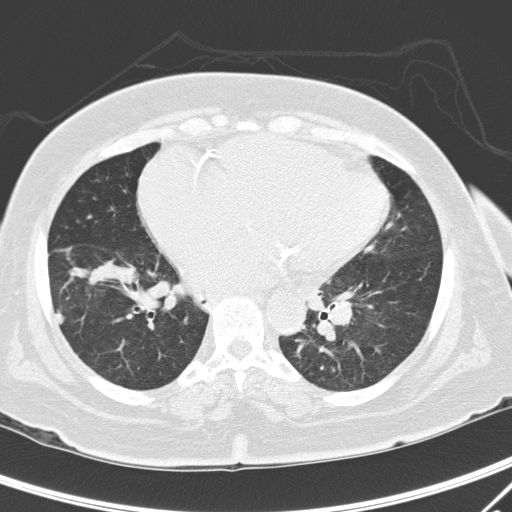
One axial slice (125 of 295, counting up from the lowest) of a chest CT acquired at 120 kVp with the D kernel; the image is 349 mm wide and the slice is 2.00 mm thick.
Pulmonary nodule outlined by three of the four readers; box left=54, top=314, right=65, bottom=324 (the union of the readers' outlines on this slice); median longest diameter on this slice 7.8 mm (readers' outlines 7.0–8.3 mm). Median ratings and the readers' spread, for the whole nodule: median texture 5/5 (solid) (readers ranged 4/5 to 5/5 (solid)); margin 4/5 at the median of three readers, spread 1/5 (indistinct) to 4/5; sphericity 3/5 (ovoid) from all three readers; calcification absent, all three readers agreeing; internal structure soft tissue from all three readers; subtlety 5/5 at the median of three readers, spread 4–5; median malignancy likelihood 3/5 (readers ranged 1–4). Scale key (1–5): texture non-solid→solid, margin indistinct→circumscribed, sphericity linear→round, subtlety extremely subtle→obvious, malignancy likelihood highly unlikely→highly suspicious of cancer. Box edges are in pixels from the top-left corner of the image.